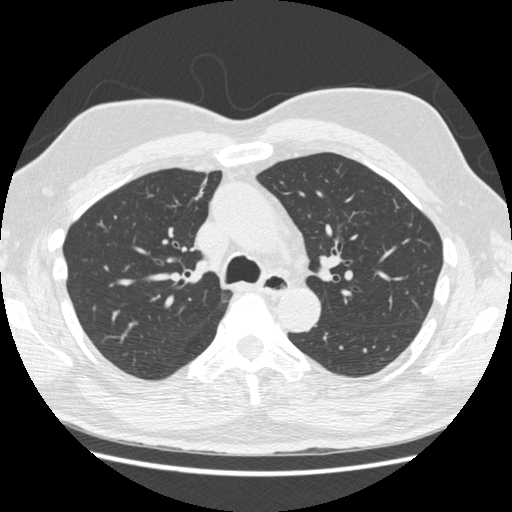
Axial slice 348 of 557 of a chest CT (slice 1 is the lowest), reconstructed with the STANDARD kernel at 120 kVp; 1.25 mm slice thickness and 360 mm image width.
Pulmonary nodule outlined by all four readers, one of them on this slice; box left=198, top=190, right=204, bottom=195 (the one reader's outline on this slice); longest diameter on this slice 5.0 mm. The readers' ratings, as ranges where they differ, for the whole nodule: texture 5/5 (solid), all four readers agreeing; margin from 4/5 to 5/5 (circumscribed) across the four readers; sphericity 3/5 (ovoid) from all four readers; calcification absent from all four readers; internal structure soft tissue from all four readers; subtlety from 3/5 to 5/5 across the four readers; malignancy likelihood rated between 1 and 4 out of 5 by the four readers. Scale key (1–5): texture non-solid→solid, margin indistinct→circumscribed, sphericity linear→round, subtlety extremely subtle→obvious, malignancy likelihood highly unlikely→highly suspicious of cancer. Box edges are in pixels from the top-left corner of the image.